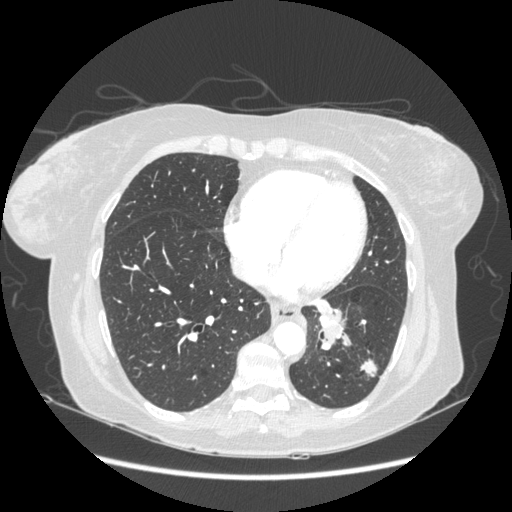
One axial slice (86 of 230, counting up from the lowest) of a chest CT acquired at 120 kVp with the STANDARD kernel; the image is 380 mm wide and the slice is 1.25 mm thick.
Pulmonary nodule at left=359, top=359, right=377, bottom=377 (box = the union of the readers' outlines on this slice), outlined by all four readers; the four outlines give a longest diameter on this slice between 12.4 and 13.9 mm. Ratings across the readers, for the whole nodule: texture 5/5 (solid) from all four readers; margin from 3/5 to 5/5 (circumscribed) across the four readers; sphericity from 3/5 (ovoid) to 5/5 (round) across the four readers; calcification absent, all four readers agreeing; internal structure soft tissue from all four readers; subtlety 5/5, all four readers agreeing; malignancy likelihood rated between 3 and 5 out of 5 by the four readers. Scale key (1–5): texture non-solid→solid, margin indistinct→circumscribed, sphericity linear→round, subtlety extremely subtle→obvious, malignancy likelihood highly unlikely→highly suspicious of cancer. Box edges are in pixels from the top-left corner of the image.